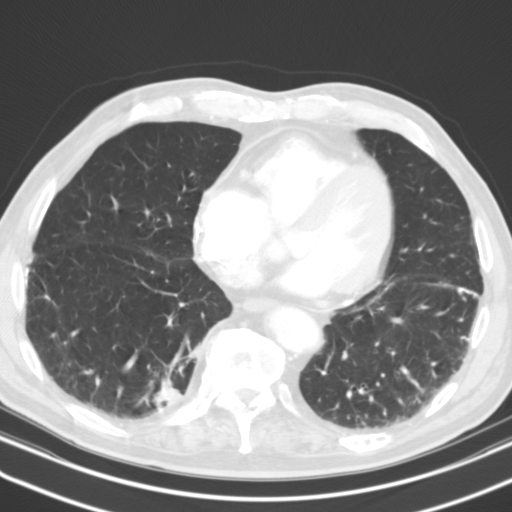
Axial slice 53 of 127 of a chest CT (slice 1 is the lowest), reconstructed with the B31s kernel at 130 kVp; 3.00 mm slice thickness and 342 mm image width.
Pulmonary nodule outlined by two of the four readers; box left=153, top=380, right=181, bottom=411 (the union of the readers' outlines on this slice); longest diameter on this slice 19.7–22.7 mm across the two outlines. Ratings across the readers, for the whole nodule: texture 5/5 (solid) from both readers; margin 4/5 from both readers; sphericity from 2/5 to 3/5 (ovoid) across the two readers; calcification absent, both readers agreeing; internal structure soft tissue, both readers agreeing; subtlety 5/5, both readers agreeing; malignancy likelihood from 2/5 to 3/5 across the two readers. Scale key (1–5): texture non-solid→solid, margin indistinct→circumscribed, sphericity linear→round, subtlety extremely subtle→obvious, malignancy likelihood highly unlikely→highly suspicious of cancer. Box edges are in pixels from the top-left corner of the image.